Axial slice 91 of 181 of a chest CT (slice 1 is the lowest), reconstructed with the B30f kernel at 120 kVp; 2.00 mm slice thickness and 340 mm image width.
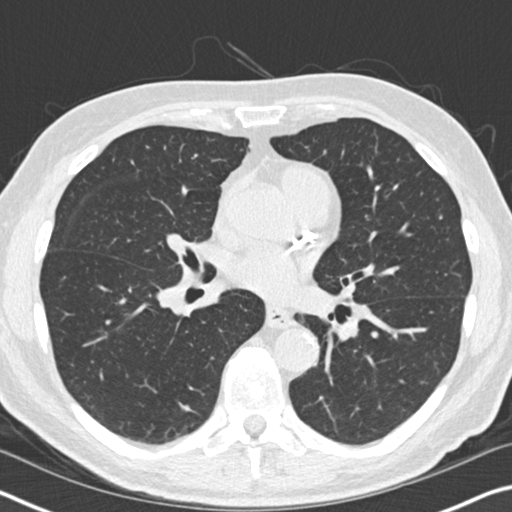
Pulmonary nodule outlined by all four readers; box left=182, top=404, right=191, bottom=413 (the union of the readers' outlines on this slice); longest diameter on this slice 4.2–7.5 mm across the four outlines. The readers' ratings, as ranges where they differ, for the whole nodule: texture from 4/5 to 5/5 (solid) across the four readers; margin 4/5, all four readers agreeing; sphericity from 2/5 to 5/5 (round) across the four readers; calcification absent from all four readers; internal structure soft tissue from all four readers; subtlety rated between 3 and 5 out of 5 by the four readers; malignancy likelihood 2–3/5 (the readers disagree). Scale key (1–5): texture non-solid→solid, margin indistinct→circumscribed, sphericity linear→round, subtlety extremely subtle→obvious, malignancy likelihood highly unlikely→highly suspicious of cancer. Box edges are in pixels from the top-left corner of the image.